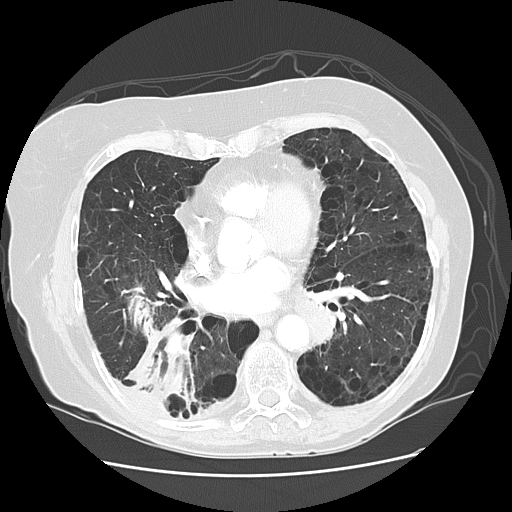
Axial chest CT slice 57 of 125 (counted from the lowest slice); tube voltage 120 kVp, convolution kernel LUNG; slices 2.50 mm thick, image width 360 mm.
Pulmonary nodule, outlined by one of the four readers. Box on this slice left=296, top=297, right=331, bottom=344, that reader's outline on this slice; longest diameter on this slice 37.2 mm. Ratings by that reader, for the whole nodule: texture 5/5 (solid); margin 5/5 (circumscribed); sphericity 5/5 (round); calcification absent; internal structure soft tissue; subtlety 3/5; malignancy likelihood 2/5. Scale key (1–5): texture non-solid→solid, margin indistinct→circumscribed, sphericity linear→round, subtlety extremely subtle→obvious, malignancy likelihood highly unlikely→highly suspicious of cancer. Box edges are in pixels from the top-left corner of the image.